One axial slice (273 of 490, counting up from the lowest) of a chest CT acquired at 120 kVp with the STANDARD kernel; the image is 280 mm wide and the slice is 1.25 mm thick.
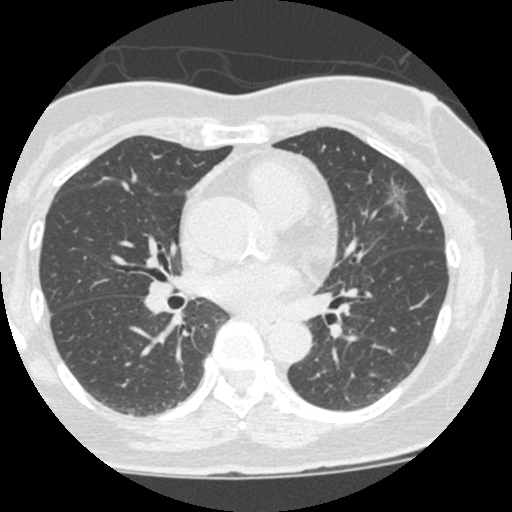
Pulmonary nodule at left=384, top=172, right=408, bottom=220 (box = the union of the readers' outlines on this slice), outlined by two of the four readers; longest diameter on this slice 26.0 mm on average over the two outlines (25.8–26.1 mm). Ratings, by the readers' most common answer with dissent counted, for the whole nodule: texture 1/5 (non-solid) from both readers; margin split among the readers: 1/5 (indistinct) (one), 2/5 (one); sphericity split among the readers: 2/5 (one), 5/5 (round) (one); calcification absent, both readers agreeing; internal structure soft tissue, both readers agreeing; subtlety split among the readers: 1/5 (one), 5/5 (one); malignancy likelihood split among the readers: 2/5 (one), 3/5 (one). Scale key (1–5): texture non-solid→solid, margin indistinct→circumscribed, sphericity linear→round, subtlety extremely subtle→obvious, malignancy likelihood highly unlikely→highly suspicious of cancer. Box edges are in pixels from the top-left corner of the image.